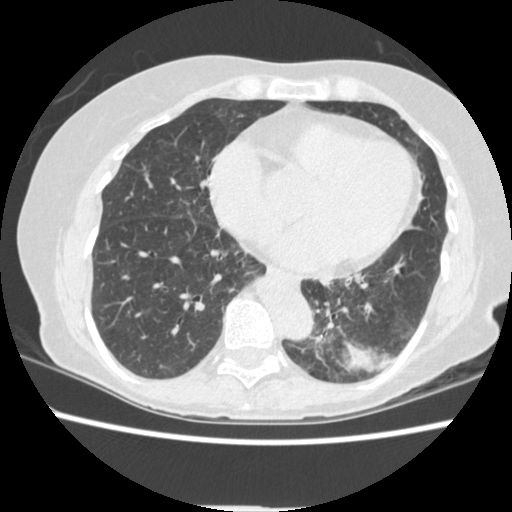
Chest CT, axial plane, 120 kVp, kernel STANDARD. Slice 121/362 from the bottom of the scan; thickness 1.25 mm; image width 320 mm.
Pulmonary nodule, outlined by one of the four readers. Box on this slice left=345, top=342, right=378, bottom=370, that reader's outline on this slice; longest diameter on this slice 23.2 mm. Ratings by that reader, for the whole nodule: texture 5/5 (solid); margin 3/5; sphericity 4/5; calcification absent; internal structure soft tissue; subtlety 5/5; malignancy likelihood 4/5. Scale key (1–5): texture non-solid→solid, margin indistinct→circumscribed, sphericity linear→round, subtlety extremely subtle→obvious, malignancy likelihood highly unlikely→highly suspicious of cancer. Box edges are in pixels from the top-left corner of the image.